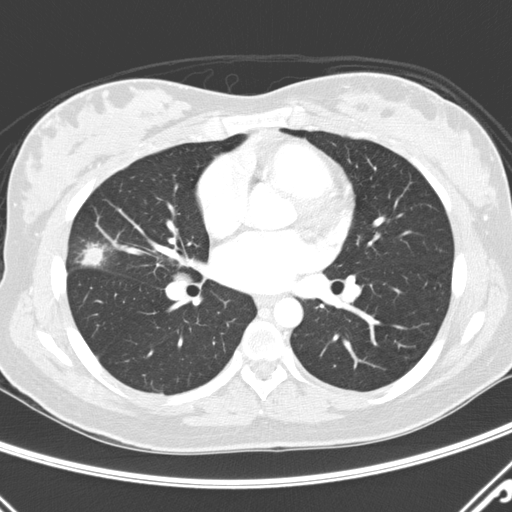
Axial slice 146 of 290 of a chest CT (slice 1 is the lowest), reconstructed with the D kernel at 120 kVp; 2.00 mm slice thickness and 332 mm image width.
Pulmonary nodule, outlined by all four readers. Box on this slice left=76, top=242, right=107, bottom=268, the union of the readers' outlines on this slice; median longest diameter on this slice 18.2 mm (readers' outlines 16.2–23.6 mm). Median ratings and the readers' spread, for the whole nodule: median texture 4/5 (readers ranged 3/5 (part-solid) to 5/5 (solid)); margin 1.5/5 at the median of four readers, spread 1/5 (indistinct) to 3/5; median sphericity 3/5 (ovoid) (readers ranged 2/5 to 4/5); calcification absent from all four readers; internal structure soft tissue, all four readers agreeing; subtlety 5/5, all four readers agreeing; malignancy likelihood 4/5 at the median of four readers, spread 3–5. Scale key (1–5): texture non-solid→solid, margin indistinct→circumscribed, sphericity linear→round, subtlety extremely subtle→obvious, malignancy likelihood highly unlikely→highly suspicious of cancer. Box edges are in pixels from the top-left corner of the image.